Axial chest CT slice 334 of 605 (counted from the lowest slice); tube voltage 120 kVp, convolution kernel STANDARD; slices 1.25 mm thick, image width 360 mm.
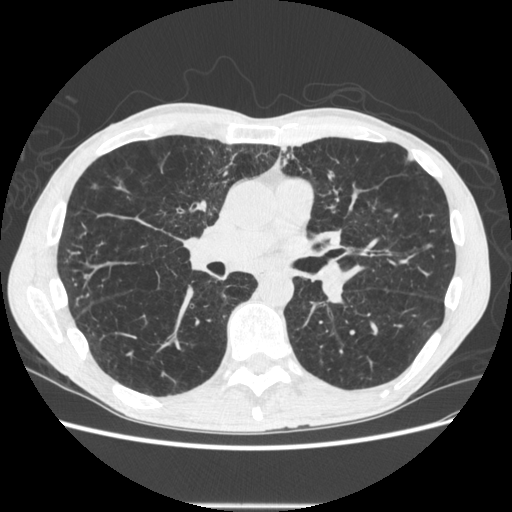
Pulmonary nodule at left=408, top=152, right=414, bottom=160 (box = the union of the readers' outlines on this slice), outlined by all four readers; longest diameter on this slice 3.5–6.3 mm across the four outlines. Ratings across the readers, for the whole nodule: texture 5/5 (solid) from all four readers; margin from 4/5 to 5/5 (circumscribed) across the four readers; sphericity from 3/5 (ovoid) to 5/5 (round) across the four readers; calcification absent from all four readers; internal structure soft tissue from all four readers; subtlety 4/5, all four readers agreeing; malignancy likelihood 1–3/5 (the readers disagree). Scale key (1–5): texture non-solid→solid, margin indistinct→circumscribed, sphericity linear→round, subtlety extremely subtle→obvious, malignancy likelihood highly unlikely→highly suspicious of cancer. Box edges are in pixels from the top-left corner of the image.